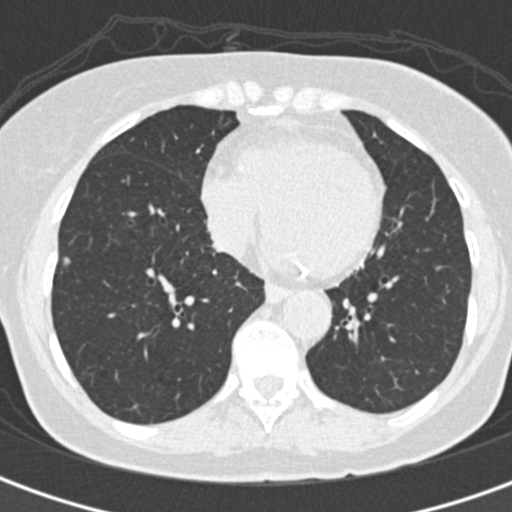
Axial chest CT slice 78 of 193 (counted from the lowest slice); 2.00 mm thick, image width 280 mm. Pulmonary nodule, outlined by all four readers. Box on this slice left=61, top=256, right=70, bottom=268, the union of the readers' outlines on this slice; longest diameter on this slice 5.1 mm on average over the four outlines (3.9–7.1 mm). Ratings, by the readers' most common answer with dissent counted, for the whole nodule: texture 5/5 (solid) by three of four readers; the rest gave 4/5 (one); margin 5/5 (circumscribed) by three of four readers; the rest gave 4/5 (one); most readers (three of four) put sphericity at 4/5, others 5/5 (round) (one); calcification absent from all four readers; internal structure soft tissue from all four readers; subtlety 4/5 by two of four readers; the rest gave 3/5 (one), 5/5 (one); malignancy likelihood 3/5 by two of four readers; the rest gave 2/5 (one), 4/5 (one). Scale key (1–5): texture non-solid→solid, margin indistinct→circumscribed, sphericity linear→round, subtlety extremely subtle→obvious, malignancy likelihood highly unlikely→highly suspicious of cancer. Box edges are in pixels from the top-left corner of the image.
Acquired at 120 kVp and reconstructed with the B30f kernel.